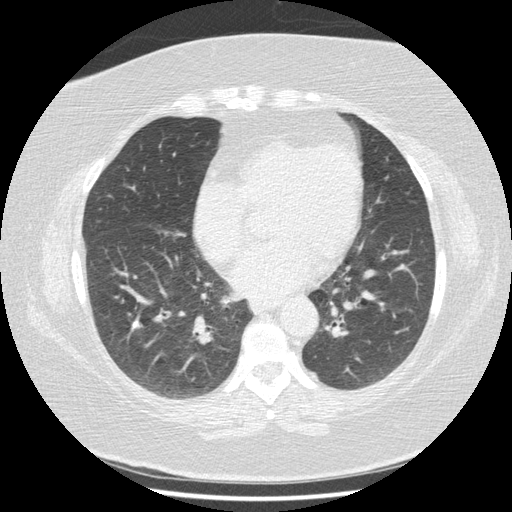
Axial slice 187 of 417 of a chest CT (slice 1 is the lowest), reconstructed with the STANDARD kernel at 120 kVp; 1.25 mm slice thickness and 360 mm image width.
Pulmonary nodule outlined by all four readers; box left=131, top=320, right=144, bottom=329 (the union of the readers' outlines on this slice); the four outlines give a longest diameter on this slice between 5.4 and 8.7 mm. The readers' ratings, as ranges where they differ, for the whole nodule: texture 5/5 (solid), all four readers agreeing; margin 5/5 (circumscribed) from all four readers; sphericity from 3/5 (ovoid) to 4/5 across the four readers; calcification: solid calcification (three), absent (one); internal structure soft tissue from all four readers; subtlety 5/5, all four readers agreeing; malignancy likelihood 1/5, all four readers agreeing. Scale key (1–5): texture non-solid→solid, margin indistinct→circumscribed, sphericity linear→round, subtlety extremely subtle→obvious, malignancy likelihood highly unlikely→highly suspicious of cancer. Box edges are in pixels from the top-left corner of the image.